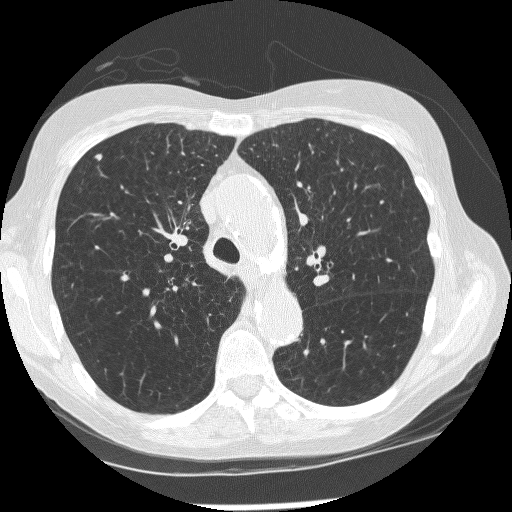
One axial slice (185 of 267, counting up from the lowest) of a chest CT acquired at 120 kVp with the BONE kernel; the image is 305 mm wide and the slice is 1.25 mm thick.
Pulmonary nodule, outlined by three of the four readers. Box on this slice left=93, top=153, right=102, bottom=161, the union of the readers' outlines on this slice; median longest diameter on this slice 5.1 mm (readers' outlines 4.8–6.1 mm). Ratings, median across the readers with their spread, for the whole nodule: median texture 5/5 (solid) (readers ranged 4/5 to 5/5 (solid)); median margin 4/5 (readers ranged 3/5 to 5/5 (circumscribed)); median sphericity 3/5 (ovoid) (readers ranged 3/5 (ovoid) to 4/5); calcification absent, all three readers agreeing; internal structure soft tissue, all three readers agreeing; median subtlety 4/5 (readers ranged 2–5); median malignancy likelihood 3/5 (readers ranged 3–4). Scale key (1–5): texture non-solid→solid, margin indistinct→circumscribed, sphericity linear→round, subtlety extremely subtle→obvious, malignancy likelihood highly unlikely→highly suspicious of cancer. Box edges are in pixels from the top-left corner of the image.